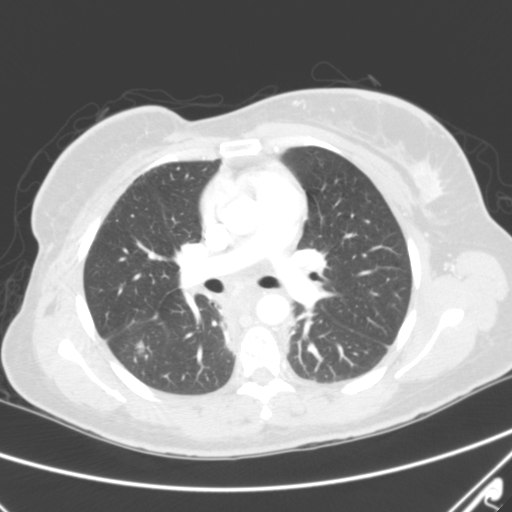
This is axial slice 158 of 263 (slice 1 is the lowest) of a chest CT; the image is 340 mm wide and the slice is 2.00 mm thick. Pulmonary nodule, outlined two times (the source holds three more outlines, not used). Box on this slice left=136, top=341, right=145, bottom=354, the union of the readers' outlines on this slice; median longest diameter on this slice 8.6 mm (readers' outlines 8.4–8.7 mm). Median ratings and the readers' spread, for the whole nodule: texture 2/5 at the median of two readers, spread 1/5 (non-solid) to 3/5 (part-solid); median margin 2.5/5 (readers ranged 2/5 to 3/5); sphericity 3.5/5 at the median of two readers, spread 3/5 (ovoid) to 4/5; calcification absent, both readers agreeing; internal structure soft tissue from both readers; subtlety 3/5 from both readers; median malignancy likelihood 3/5 (readers ranged 2–4). Scale key (1–5): texture non-solid→solid, margin indistinct→circumscribed, sphericity linear→round, subtlety extremely subtle→obvious, malignancy likelihood highly unlikely→highly suspicious of cancer. Box edges are in pixels from the top-left corner of the image.
Acquired at 120 kVp and reconstructed with the B kernel.